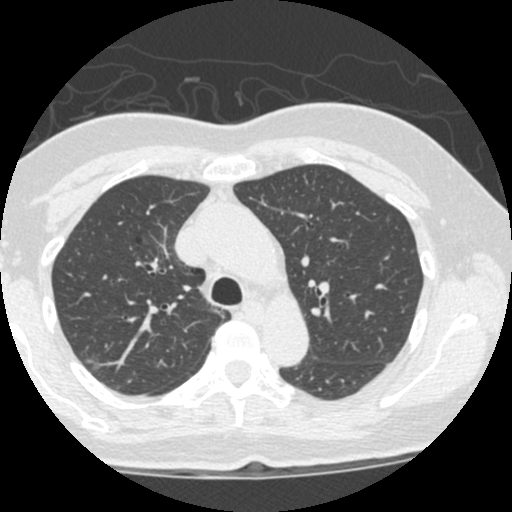
Slice 369/490 of a chest CT, counting up from the lowest; image width 280 mm, slice thickness 1.25 mm. Pulmonary nodule outlined by three of the four readers; box left=85, top=358, right=101, bottom=371 (the union of the readers' outlines on this slice); median longest diameter on this slice 8.6 mm (readers' outlines 5.2–9.8 mm). Ratings, median across the readers with their spread, for the whole nodule: median texture 1/5 (non-solid) (readers ranged 1/5 (non-solid) to 5/5 (solid)); margin 2/5 at the median of three readers, spread 2/5 to 4/5; median sphericity 4/5 (readers ranged 3/5 (ovoid) to 5/5 (round)); calcification absent, all three readers agreeing; internal structure soft tissue from all three readers; median subtlety 5/5 (readers ranged 1–5); malignancy likelihood 3/5 at the median of three readers, spread 2–5. Scale key (1–5): texture non-solid→solid, margin indistinct→circumscribed, sphericity linear→round, subtlety extremely subtle→obvious, malignancy likelihood highly unlikely→highly suspicious of cancer. Box edges are in pixels from the top-left corner of the image.
Acquired at 120 kVp and reconstructed with the STANDARD kernel.